One axial slice (307 of 536, counting up from the lowest) of a chest CT acquired at 120 kVp with the B30f kernel; the image is 336 mm wide and the slice is 0.75 mm thick.
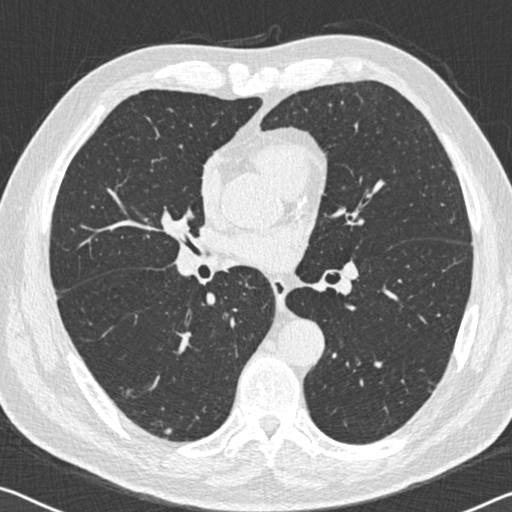
Pulmonary nodule outlined by three of the four readers; box left=163, top=427, right=173, bottom=435 (the union of the readers' outlines on this slice); median longest diameter on this slice 6.2 mm (readers' outlines 3.8–6.9 mm). Ratings, median across the readers with their spread, for the whole nodule: texture 5/5 (solid) at the median of three readers, spread 4/5 to 5/5 (solid); margin 4/5, all three readers agreeing; sphericity 3/5 (ovoid) at the median of three readers, spread 3/5 (ovoid) to 4/5; calcification: absent (two), non-central calcification (one); internal structure soft tissue from all three readers; median subtlety 4/5 (readers ranged 3–5); median malignancy likelihood 2/5 (readers ranged 2–3). Scale key (1–5): texture non-solid→solid, margin indistinct→circumscribed, sphericity linear→round, subtlety extremely subtle→obvious, malignancy likelihood highly unlikely→highly suspicious of cancer. Box edges are in pixels from the top-left corner of the image.